Chest CT, axial plane, 140 kVp, kernel BONE. Slice 89/135 from the bottom of the scan; thickness 2.50 mm; image width 285 mm.
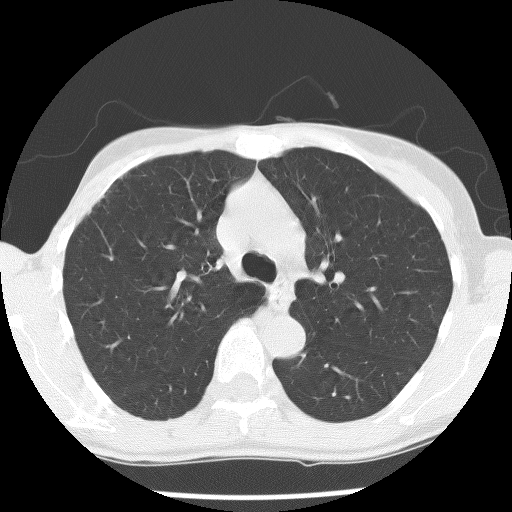
This slice carries no reader outline of a nodule 3 mm or larger.